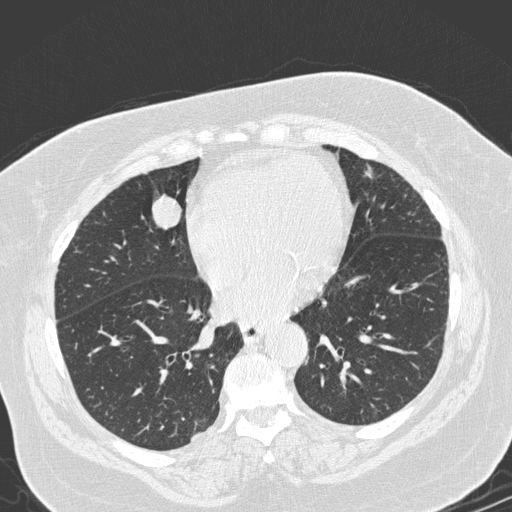
Axial chest CT slice 85 of 280 (counted from the lowest slice); tube voltage 120 kVp, convolution kernel D; slices 1.00 mm thick, image width 341 mm.
Pulmonary nodule at left=151, top=194, right=182, bottom=230 (box = the union of the readers' outlines on this slice), outlined by all four readers; longest diameter on this slice 23.0 mm on average over the four outlines (21.7–24.1 mm). The readers' prevailing ratings and who disagreed, for the whole nodule: texture 5/5 (solid) from all four readers; margin split among the readers: 4/5 (two), 5/5 (circumscribed) (two); sphericity 5/5 (round) by two of four readers; the rest gave 3/5 (ovoid) (one), 4/5 (one); calcification absent, all four readers agreeing; internal structure soft tissue, all four readers agreeing; subtlety 5/5, all four readers agreeing; malignancy likelihood 5/5 by two of four readers; the rest gave 2/5 (one), 4/5 (one). Scale key (1–5): texture non-solid→solid, margin indistinct→circumscribed, sphericity linear→round, subtlety extremely subtle→obvious, malignancy likelihood highly unlikely→highly suspicious of cancer. Box edges are in pixels from the top-left corner of the image.